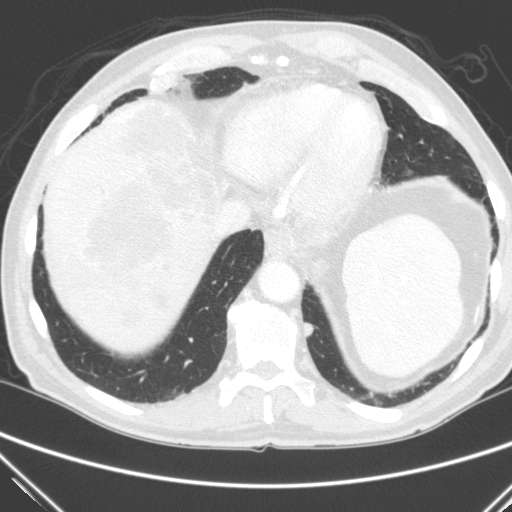
Chest CT, axial plane, 120 kVp, kernel C. Slice 55/290 from the bottom of the scan; thickness 2.00 mm; image width 349 mm.
Pulmonary nodule outlined by all four readers; box left=303, top=322, right=314, bottom=338 (the union of the readers' outlines on this slice); median longest diameter on this slice 10.5 mm (readers' outlines 9.9–11.0 mm). Median ratings and the readers' spread, for the whole nodule: texture 5/5 (solid) from all four readers; median margin 4/5 (readers ranged 4/5 to 5/5 (circumscribed)); median sphericity 3/5 (ovoid) (readers ranged 2/5 to 4/5); calcification absent, all four readers agreeing; internal structure soft tissue, all four readers agreeing; subtlety 4/5 at the median of four readers, spread 3–5; malignancy likelihood 3/5 at the median of four readers, spread 3–4. Scale key (1–5): texture non-solid→solid, margin indistinct→circumscribed, sphericity linear→round, subtlety extremely subtle→obvious, malignancy likelihood highly unlikely→highly suspicious of cancer. Box edges are in pixels from the top-left corner of the image.